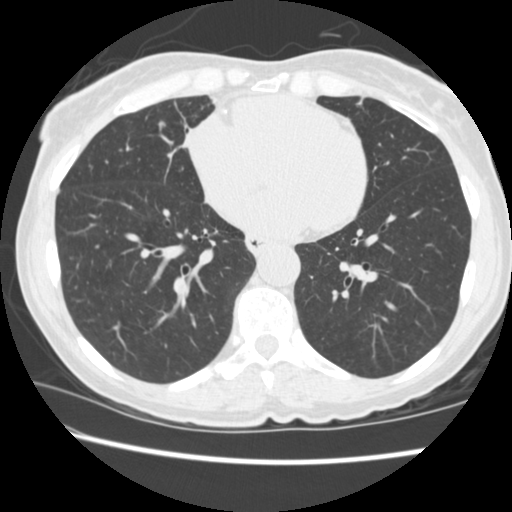
Axial slice 208 of 519 of a chest CT (slice 1 is the lowest), reconstructed with the STANDARD kernel at 120 kVp; 1.25 mm slice thickness and 320 mm image width.
Pulmonary nodule, outlined by two of the four readers. Box on this slice left=157, top=120, right=166, bottom=127, the union of the readers' outlines on this slice; longest diameter on this slice 5.8 mm on average over the two outlines (5.8–5.9 mm). The readers' prevailing ratings and who disagreed, for the whole nodule: texture 5/5 (solid) from both readers; margin 4/5 from both readers; sphericity 4/5 from both readers; calcification absent from both readers; internal structure soft tissue, both readers agreeing; subtlety split among the readers: 2/5 (one), 3/5 (one); malignancy likelihood split among the readers: 3/5 (one), 4/5 (one). Scale key (1–5): texture non-solid→solid, margin indistinct→circumscribed, sphericity linear→round, subtlety extremely subtle→obvious, malignancy likelihood highly unlikely→highly suspicious of cancer. Box edges are in pixels from the top-left corner of the image.